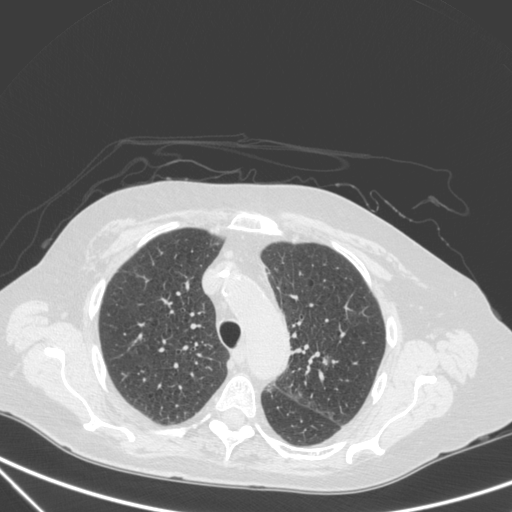
One axial slice (247 of 350, counting up from the lowest) of a chest CT acquired at 120 kVp with the C kernel; the image is 371 mm wide and the slice is 1.50 mm thick.
Pulmonary nodule outlined by all four readers; box left=322, top=357, right=330, bottom=366 (the union of the readers' outlines on this slice); median longest diameter on this slice 6.2 mm (readers' outlines 5.5–6.8 mm). Ratings, median across the readers with their spread, for the whole nodule: texture 5/5 (solid), all four readers agreeing; margin 4/5 from all four readers; median sphericity 3/5 (ovoid) (readers ranged 3/5 (ovoid) to 4/5); calcification absent from all four readers; internal structure soft tissue from all four readers; median subtlety 5/5 (readers ranged 4–5); median malignancy likelihood 3.5/5 (readers ranged 2–5). Scale key (1–5): texture non-solid→solid, margin indistinct→circumscribed, sphericity linear→round, subtlety extremely subtle→obvious, malignancy likelihood highly unlikely→highly suspicious of cancer. Box edges are in pixels from the top-left corner of the image.